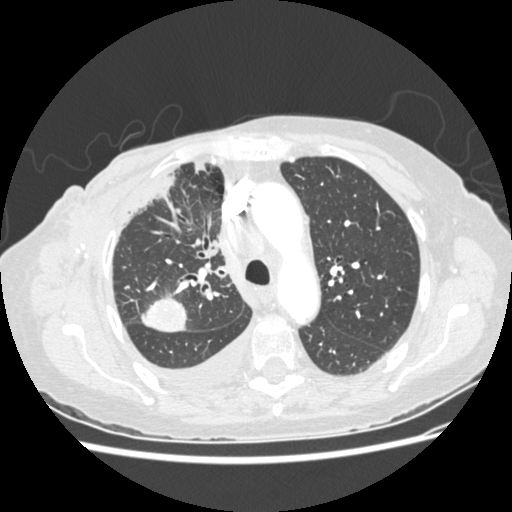
Slice 184/238 of a chest CT, counting up from the lowest; image width 340 mm, slice thickness 1.25 mm. Pulmonary nodule outlined by two of the four readers; box left=139, top=296, right=187, bottom=333 (the union of the readers' outlines on this slice); median longest diameter on this slice 29.8 mm (readers' outlines 27.9–31.7 mm). Ratings, median across the readers with their spread, for the whole nodule: texture 5/5 (solid), both readers agreeing; median margin 4.5/5 (readers ranged 4/5 to 5/5 (circumscribed)); sphericity 4/5, both readers agreeing; calcification absent, both readers agreeing; internal structure soft tissue from both readers; subtlety 5/5, both readers agreeing; malignancy likelihood 4/5 at the median of two readers, spread 3–5. Scale key (1–5): texture non-solid→solid, margin indistinct→circumscribed, sphericity linear→round, subtlety extremely subtle→obvious, malignancy likelihood highly unlikely→highly suspicious of cancer. Box edges are in pixels from the top-left corner of the image.
Tube voltage 120 kVp; convolution kernel STANDARD.